One axial slice (169 of 436, counting up from the lowest) of a chest CT acquired at 120 kVp with the STANDARD kernel; the image is 360 mm wide and the slice is 1.25 mm thick.
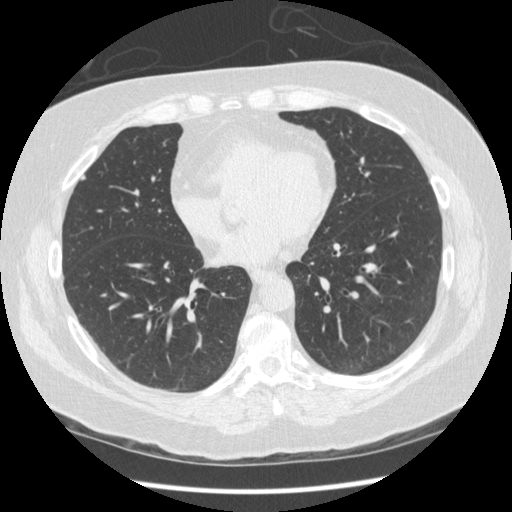
Pulmonary nodule outlined by three of the four readers; box left=79, top=174, right=86, bottom=181 (the union of the readers' outlines on this slice); longest diameter on this slice 5.6 mm on average over the three outlines (4.4–6.5 mm). The readers' prevailing ratings and who disagreed, for the whole nodule: texture 5/5 (solid) from all three readers; most readers (two of three) put margin at 5/5 (circumscribed), others 4/5 (one); sphericity split among the readers: 2/5 (one), 3/5 (ovoid) (one), 4/5 (one); calcification absent from all three readers; internal structure soft tissue, all three readers agreeing; most readers (two of three) put subtlety at 5/5, others 3/5 (one); malignancy likelihood 2/5, all three readers agreeing. Scale key (1–5): texture non-solid→solid, margin indistinct→circumscribed, sphericity linear→round, subtlety extremely subtle→obvious, malignancy likelihood highly unlikely→highly suspicious of cancer. Box edges are in pixels from the top-left corner of the image.